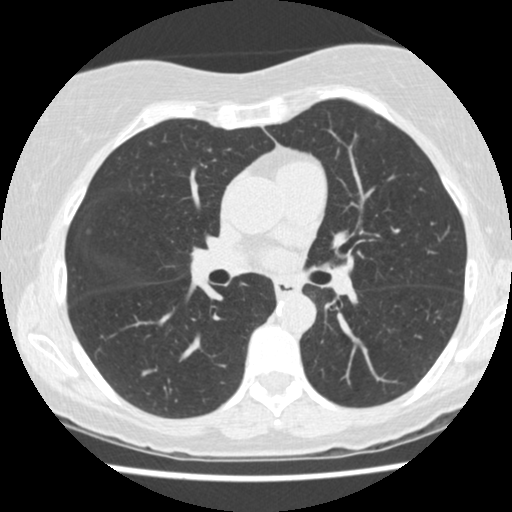
Chest CT, axial plane, 120 kVp, kernel STANDARD. Slice 246/458 from the bottom of the scan; thickness 1.25 mm; image width 300 mm.
Pulmonary nodule, outlined by one of the four readers. Box on this slice left=86, top=228, right=91, bottom=235, that reader's outline on this slice; longest diameter on this slice 4.5 mm. That reader's ratings, for the whole nodule: texture 1/5 (non-solid); margin 2/5; sphericity 4/5; calcification absent; internal structure soft tissue; subtlety 2/5; malignancy likelihood 2/5. Scale key (1–5): texture non-solid→solid, margin indistinct→circumscribed, sphericity linear→round, subtlety extremely subtle→obvious, malignancy likelihood highly unlikely→highly suspicious of cancer. Box edges are in pixels from the top-left corner of the image.